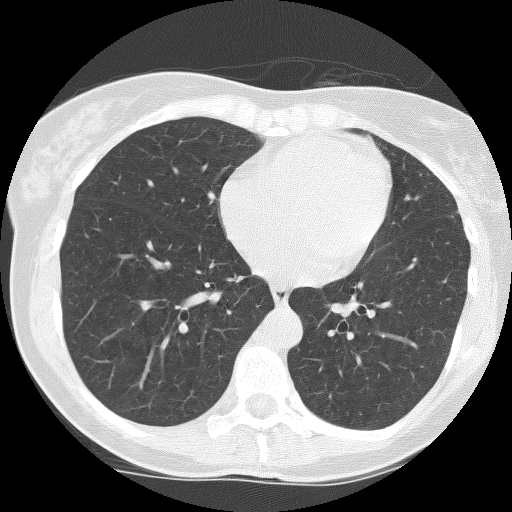
One axial slice (64 of 133, counting up from the lowest) of a chest CT acquired at 140 kVp with the BONE kernel; the image is 285 mm wide and the slice is 2.50 mm thick.
No nodule of 3 mm or larger was outlined by any of the four readers on this slice.